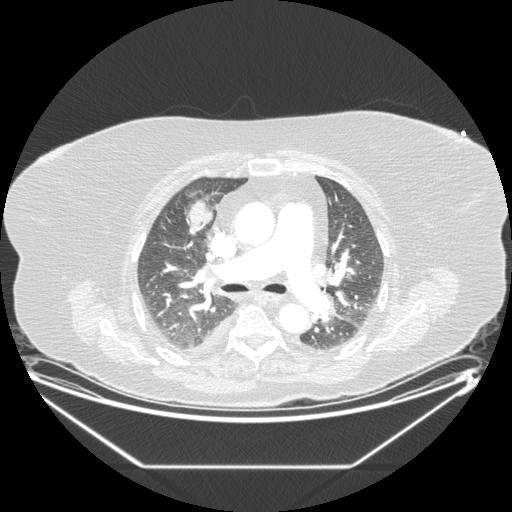
Chest CT, axial plane, 120 kVp, kernel STANDARD. Slice 119/206 from the bottom of the scan; thickness 1.25 mm; image width 460 mm.
Pulmonary nodule, outlined by three of the four readers. Box on this slice left=186, top=200, right=213, bottom=232, the union of the readers' outlines on this slice; median longest diameter on this slice 29.4 mm (readers' outlines 22.9–29.4 mm). Ratings, median across the readers with their spread, for the whole nodule: median texture 5/5 (solid) (readers ranged 1/5 (non-solid) to 5/5 (solid)); margin 4/5 from all three readers; median sphericity 3/5 (ovoid) (readers ranged 2/5 to 3/5 (ovoid)); calcification absent, all three readers agreeing; internal structure soft tissue from all three readers; subtlety 5/5 at the median of three readers, spread 4–5; malignancy likelihood 5/5 at the median of three readers, spread 3–5. Scale key (1–5): texture non-solid→solid, margin indistinct→circumscribed, sphericity linear→round, subtlety extremely subtle→obvious, malignancy likelihood highly unlikely→highly suspicious of cancer. Box edges are in pixels from the top-left corner of the image.